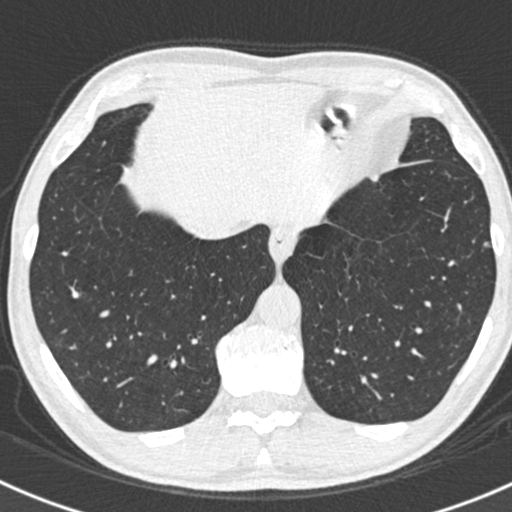
Slice 186/538 of a chest CT, counting up from the lowest; image width 310 mm, slice thickness 0.75 mm. Pulmonary nodule, outlined by two of the four readers. Box on this slice left=483, top=241, right=490, bottom=247, the union of the readers' outlines on this slice; longest diameter on this slice 4.1 mm on average over the two outlines (3.5–4.7 mm). The readers' prevailing ratings and who disagreed, for the whole nodule: texture 5/5 (solid), both readers agreeing; margin split among the readers: 4/5 (one), 5/5 (circumscribed) (one); sphericity split among the readers: 2/5 (one), 3/5 (ovoid) (one); calcification solid calcification, both readers agreeing; internal structure soft tissue, both readers agreeing; subtlety 3/5 from both readers; malignancy likelihood 1/5, both readers agreeing. Scale key (1–5): texture non-solid→solid, margin indistinct→circumscribed, sphericity linear→round, subtlety extremely subtle→obvious, malignancy likelihood highly unlikely→highly suspicious of cancer. Box edges are in pixels from the top-left corner of the image.
Acquired at 120 kVp and reconstructed with the B30f kernel.